Axial chest CT slice 137 of 280 (counted from the lowest slice); tube voltage 120 kVp, convolution kernel BONE; slices 1.25 mm thick, image width 360 mm.
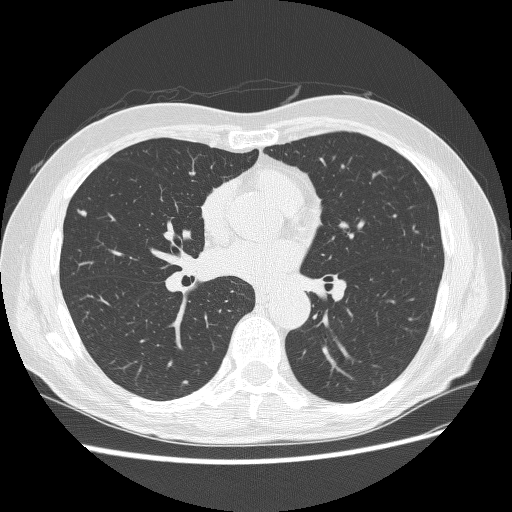
Pulmonary nodule, outlined by three of the four readers. Box on this slice left=76, top=208, right=88, bottom=218, the union of the readers' outlines on this slice; longest diameter on this slice 8.7 mm on average over the three outlines (8.0–9.6 mm). Ratings, by the readers' most common answer with dissent counted, for the whole nodule: texture 5/5 (solid), all three readers agreeing; most readers (two of three) put margin at 4/5, others 3/5 (one); sphericity 3/5 (ovoid) by two of three readers; the rest gave 2/5 (one); calcification absent from all three readers; internal structure soft tissue from all three readers; subtlety split among the readers: 3/5 (one), 4/5 (one), 5/5 (one); most readers (two of three) put malignancy likelihood at 3/5, others 4/5 (one). Scale key (1–5): texture non-solid→solid, margin indistinct→circumscribed, sphericity linear→round, subtlety extremely subtle→obvious, malignancy likelihood highly unlikely→highly suspicious of cancer. Box edges are in pixels from the top-left corner of the image.